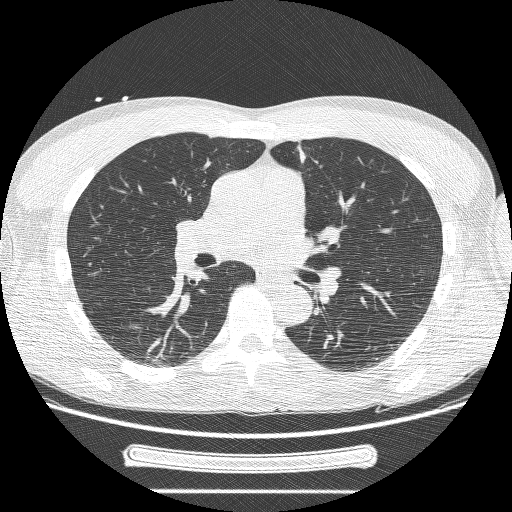
Axial chest CT slice 136 of 244 (counted from the lowest slice); 1.25 mm thick, image width 373 mm. Pulmonary nodule at left=296, top=144, right=307, bottom=164 (box = the union of the readers' outlines on this slice), outlined by three of the four readers, two of them on this slice; longest diameter on this slice 12.9 mm on average over the two outlines (10.6–15.2 mm). Ratings, by the readers' most common answer with dissent counted, for the whole nodule: texture 5/5 (solid) by two of three readers; the rest gave 3/5 (part-solid) (one); margin split among the readers: 1/5 (indistinct) (one), 2/5 (one), 3/5 (one); sphericity split among the readers: 2/5 (one), 3/5 (ovoid) (one), 4/5 (one); calcification absent, all three readers agreeing; internal structure soft tissue from all three readers; subtlety 5/5 from all three readers; most readers (two of three) put malignancy likelihood at 5/5, others 3/5 (one). Scale key (1–5): texture non-solid→solid, margin indistinct→circumscribed, sphericity linear→round, subtlety extremely subtle→obvious, malignancy likelihood highly unlikely→highly suspicious of cancer. Box edges are in pixels from the top-left corner of the image.
Acquired at 120 kVp and reconstructed with the BONE kernel.